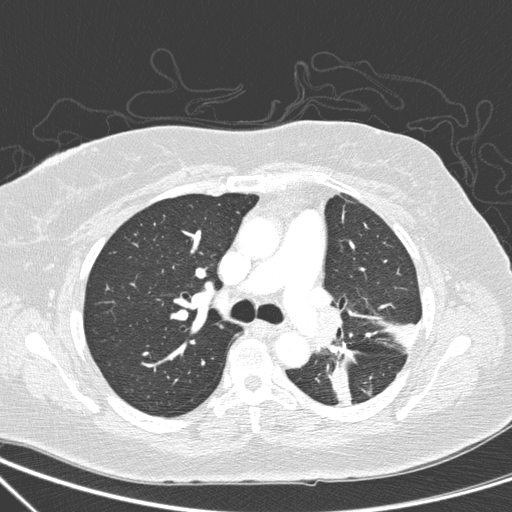
Axial chest CT slice 179 of 266 (counted from the lowest slice); tube voltage 120 kVp, convolution kernel D; slices 1.00 mm thick, image width 342 mm.
Pulmonary nodule, outlined by one of the four readers. Box on this slice left=345, top=351, right=350, bottom=359, that reader's outline on this slice; longest diameter on this slice 6.3 mm. That reader's ratings, for the whole nodule: texture 5/5 (solid); margin 3/5; sphericity 2/5; calcification absent; internal structure soft tissue; subtlety 3/5; malignancy likelihood 4/5. Scale key (1–5): texture non-solid→solid, margin indistinct→circumscribed, sphericity linear→round, subtlety extremely subtle→obvious, malignancy likelihood highly unlikely→highly suspicious of cancer. Box edges are in pixels from the top-left corner of the image.